Axial slice 152 of 264 of a chest CT (slice 1 is the lowest), reconstructed with the BONE kernel at 120 kVp; 1.25 mm slice thickness and 360 mm image width.
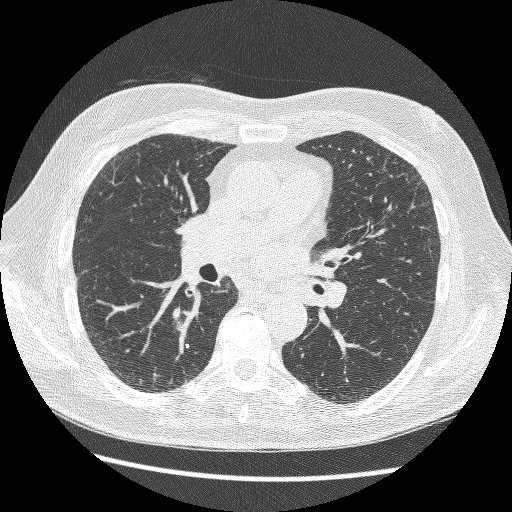
Pulmonary nodule at left=174, top=318, right=183, bottom=330 (box = the union of the readers' outlines on this slice), outlined by two of the four readers; the two outlines give a longest diameter on this slice between 8.2 and 8.9 mm. Ratings across the readers, for the whole nodule: texture from 3/5 (part-solid) to 4/5 across the two readers; margin 2/5, both readers agreeing; sphericity from 2/5 to 3/5 (ovoid) across the two readers; calcification absent from both readers; internal structure soft tissue from both readers; subtlety 2/5 from both readers; malignancy likelihood 3/5 from both readers. Scale key (1–5): texture non-solid→solid, margin indistinct→circumscribed, sphericity linear→round, subtlety extremely subtle→obvious, malignancy likelihood highly unlikely→highly suspicious of cancer. Box edges are in pixels from the top-left corner of the image.